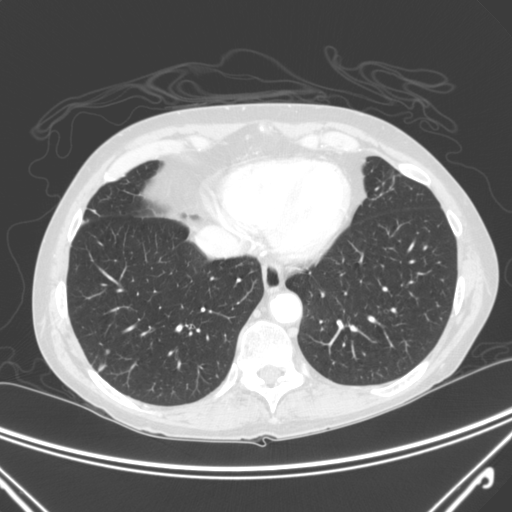
Axial chest CT slice 82 of 300 (counted from the lowest slice); tube voltage 120 kVp, convolution kernel C; slices 2.00 mm thick, image width 366 mm.
Pulmonary nodule at left=104, top=348, right=110, bottom=355 (box = the union of the readers' outlines on this slice), outlined by three of the four readers; median longest diameter on this slice 5.2 mm (readers' outlines 4.3–5.2 mm). Median ratings and the readers' spread, for the whole nodule: texture 5/5 (solid), all three readers agreeing; median margin 4/5 (readers ranged 4/5 to 5/5 (circumscribed)); median sphericity 4/5 (readers ranged 4/5 to 5/5 (round)); calcification absent, all three readers agreeing; internal structure soft tissue from all three readers; median subtlety 4/5 (readers ranged 4–5); malignancy likelihood 3/5 at the median of three readers, spread 2–3. Scale key (1–5): texture non-solid→solid, margin indistinct→circumscribed, sphericity linear→round, subtlety extremely subtle→obvious, malignancy likelihood highly unlikely→highly suspicious of cancer. Box edges are in pixels from the top-left corner of the image.